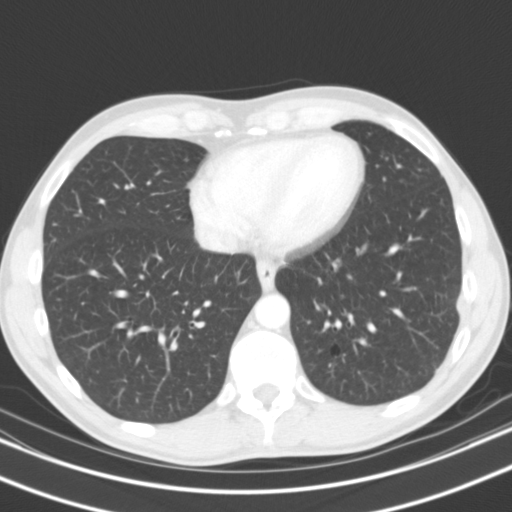
Axial chest CT slice 41 of 119 (counted from the lowest slice); tube voltage 130 kVp, convolution kernel B31s; slices 3.00 mm thick, image width 333 mm.
Pulmonary nodule at left=455, top=297, right=460, bottom=313 (box = the union of the readers' outlines on this slice), outlined by all four readers; median longest diameter on this slice 9.3 mm (readers' outlines 6.5–10.4 mm). Median ratings and the readers' spread, for the whole nodule: median texture 4.5/5 (readers ranged 4/5 to 5/5 (solid)); margin 4/5 at the median of four readers, spread 2/5 to 4/5; sphericity 3.5/5 at the median of four readers, spread 3/5 (ovoid) to 5/5 (round); calcification absent from all four readers; internal structure soft tissue from all four readers; median subtlety 5/5 (readers ranged 4–5); median malignancy likelihood 3.5/5 (readers ranged 2–5). Scale key (1–5): texture non-solid→solid, margin indistinct→circumscribed, sphericity linear→round, subtlety extremely subtle→obvious, malignancy likelihood highly unlikely→highly suspicious of cancer. Box edges are in pixels from the top-left corner of the image.